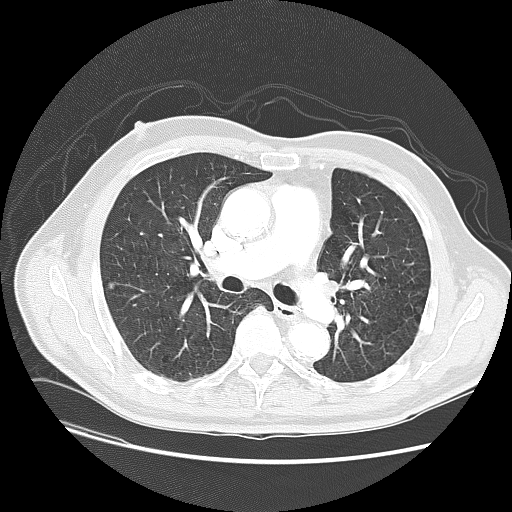
One axial slice (81 of 133, counting up from the lowest) of a chest CT acquired at 120 kVp with the LUNG kernel; the image is 380 mm wide and the slice is 2.50 mm thick.
Pulmonary nodule at left=109, top=282, right=115, bottom=290 (box = the union of the readers' outlines on this slice), outlined by all four readers; longest diameter on this slice 5.2 mm on average over the four outlines (4.2–6.4 mm). The readers' prevailing ratings and who disagreed, for the whole nodule: texture 5/5 (solid) from all four readers; margin 5/5 (circumscribed) from all four readers; sphericity 5/5 (round) by three of four readers; the rest gave 4/5 (one); calcification absent by three of four readers, solid calcification (one); internal structure soft tissue, all four readers agreeing; subtlety split among the readers: 4/5 (two), 5/5 (two); malignancy likelihood split among the readers: 1/5 (one), 2/5 (one), 3/5 (one), 4/5 (one). Scale key (1–5): texture non-solid→solid, margin indistinct→circumscribed, sphericity linear→round, subtlety extremely subtle→obvious, malignancy likelihood highly unlikely→highly suspicious of cancer. Box edges are in pixels from the top-left corner of the image.